Chest CT, axial plane, 120 kVp, kernel B30f. Slice 408/506 from the bottom of the scan; thickness 0.75 mm; image width 358 mm.
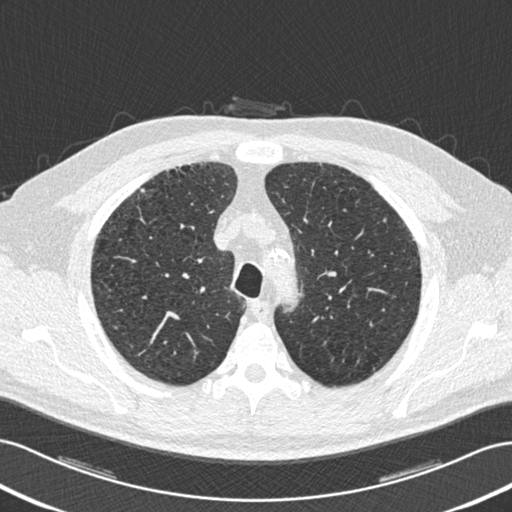
Pulmonary nodule at left=140, top=188, right=146, bottom=193 (box = the union of the readers' outlines on this slice), outlined by two of the four readers; longest diameter on this slice 4.5–4.7 mm across the two outlines. The readers' ratings, as ranges where they differ, for the whole nodule: texture 5/5 (solid), both readers agreeing; margin 4/5, both readers agreeing; sphericity from 3/5 (ovoid) to 4/5 across the two readers; calcification absent, both readers agreeing; internal structure soft tissue from both readers; subtlety from 2/5 to 4/5 across the two readers; malignancy likelihood rated between 1 and 3 out of 5 by the two readers. Scale key (1–5): texture non-solid→solid, margin indistinct→circumscribed, sphericity linear→round, subtlety extremely subtle→obvious, malignancy likelihood highly unlikely→highly suspicious of cancer. Box edges are in pixels from the top-left corner of the image.